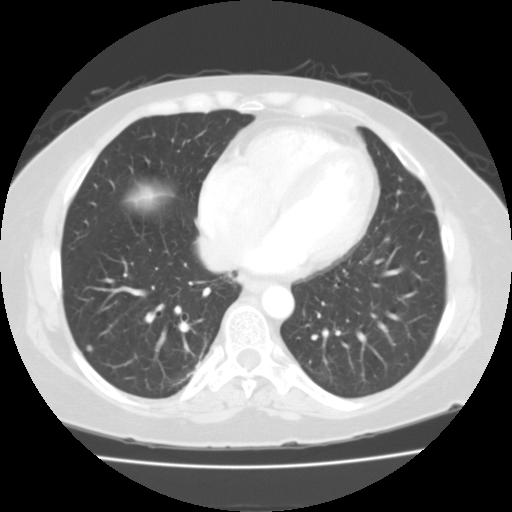
Axial slice 43 of 109 of a chest CT (slice 1 is the lowest), reconstructed with the FC01 kernel at 135 kVp; 3.00 mm slice thickness and 344 mm image width.
Two pulmonary nodules on this slice, listed from the image's left to its right. (1) Pulmonary nodule outlined by two of the four readers; box left=86, top=345, right=93, bottom=352 (the union of the readers' outlines on this slice); the two outlines give a longest diameter on this slice between 5.1 and 5.4 mm. Ratings across the readers, for the whole nodule: texture 5/5 (solid), both readers agreeing; margin 5/5 (circumscribed) from both readers; sphericity 5/5 (round) from both readers; calcification absent, both readers agreeing; internal structure soft tissue, both readers agreeing; subtlety rated between 2 and 4 out of 5 by the two readers; malignancy likelihood 1–3/5 (the readers disagree). (2) Pulmonary nodule, outlined by one of the four readers. Box on this slice left=386, top=238, right=390, bottom=241, that reader's outline on this slice; longest diameter on this slice 3.4 mm. That reader's ratings, for the whole nodule: texture 4/5; margin 3/5; sphericity 4/5; calcification absent; internal structure soft tissue; subtlety 4/5; malignancy likelihood 2/5. Scale key (1–5): texture non-solid→solid, margin indistinct→circumscribed, sphericity linear→round, subtlety extremely subtle→obvious, malignancy likelihood highly unlikely→highly suspicious of cancer. Box edges are in pixels from the top-left corner of the image.